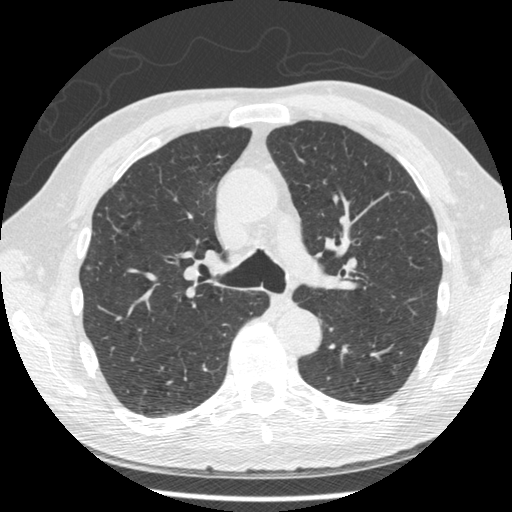
Chest CT, axial plane, 120 kVp, kernel STANDARD. Slice 310/481 from the bottom of the scan; thickness 1.25 mm; image width 340 mm.
Pulmonary nodule outlined by one of the four readers; box left=85, top=265, right=91, bottom=270 (that reader's outline on this slice); longest diameter on this slice 4.2 mm. Ratings by that reader, for the whole nodule: texture 4/5; margin 5/5 (circumscribed); sphericity 4/5; calcification absent; internal structure soft tissue; subtlety 4/5; malignancy likelihood 4/5. Scale key (1–5): texture non-solid→solid, margin indistinct→circumscribed, sphericity linear→round, subtlety extremely subtle→obvious, malignancy likelihood highly unlikely→highly suspicious of cancer. Box edges are in pixels from the top-left corner of the image.